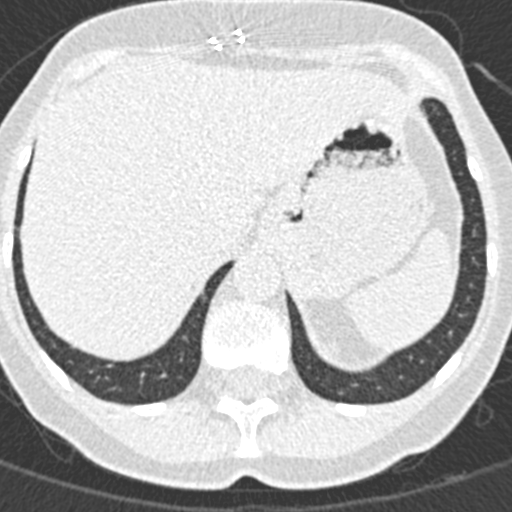
Axial slice 46 of 376 of a chest CT (slice 1 is the lowest), reconstructed with the B30f kernel at 120 kVp; 0.75 mm slice thickness and 236 mm image width.
Pulmonary nodule at left=16, top=226, right=19, bottom=230 (box = the one reader's outline on this slice), outlined by all four readers, one of them on this slice; longest diameter on this slice 2.3 mm. Median ratings and the readers' spread, for the whole nodule: median texture 5/5 (solid) (readers ranged 4/5 to 5/5 (solid)); median margin 4.5/5 (readers ranged 4/5 to 5/5 (circumscribed)); median sphericity 3.5/5 (readers ranged 3/5 (ovoid) to 4/5); calcification absent from all four readers; internal structure soft tissue, all four readers agreeing; subtlety 5/5 at the median of four readers, spread 3–5; malignancy likelihood 3/5 at the median of four readers, spread 2–4. Scale key (1–5): texture non-solid→solid, margin indistinct→circumscribed, sphericity linear→round, subtlety extremely subtle→obvious, malignancy likelihood highly unlikely→highly suspicious of cancer. Box edges are in pixels from the top-left corner of the image.